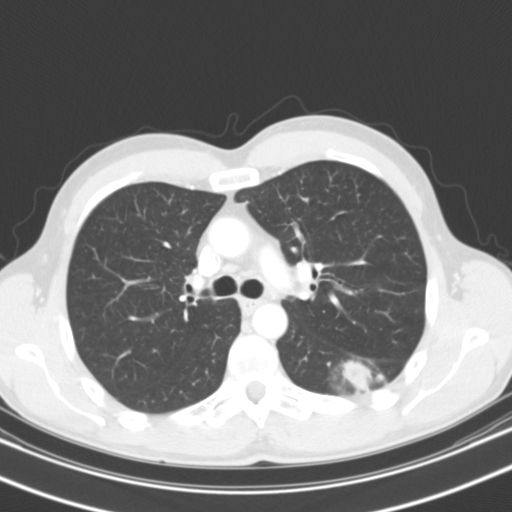
One axial slice (76 of 119, counting up from the lowest) of a chest CT acquired at 130 kVp with the B31s kernel; the image is 333 mm wide and the slice is 3.00 mm thick.
Pulmonary nodule at left=327, top=359, right=384, bottom=394 (box = the union of the readers' outlines on this slice), outlined by all four readers; longest diameter on this slice 31.4 mm on average over the four outlines (24.2–37.3 mm). The readers' prevailing ratings and who disagreed, for the whole nodule: texture 5/5 (solid) by three of four readers; the rest gave 4/5 (one); margin 4/5 by two of four readers; the rest gave 1/5 (indistinct) (one), 3/5 (one); sphericity 4/5 by two of four readers; the rest gave 3/5 (ovoid) (one), 5/5 (round) (one); calcification absent from all four readers; internal structure soft tissue by three of four readers, air (one); subtlety 5/5 from all four readers; malignancy likelihood 5/5 by two of four readers; the rest gave 2/5 (one), 4/5 (one). Scale key (1–5): texture non-solid→solid, margin indistinct→circumscribed, sphericity linear→round, subtlety extremely subtle→obvious, malignancy likelihood highly unlikely→highly suspicious of cancer. Box edges are in pixels from the top-left corner of the image.